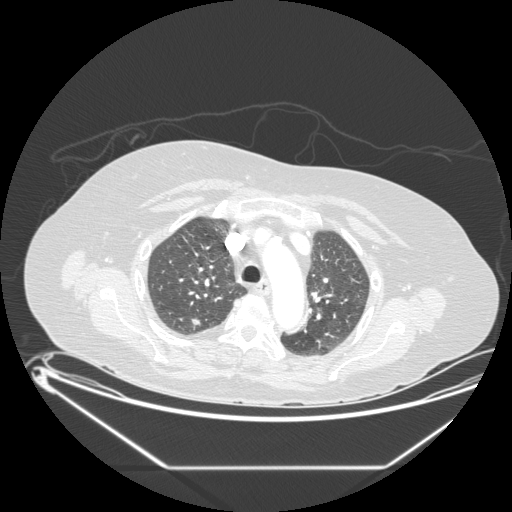
Axial chest CT slice 153 of 197 (counted from the lowest slice); 1.25 mm thick, image width 440 mm. Pulmonary nodule at left=190, top=317, right=200, bottom=327 (box = the union of the readers' outlines on this slice), outlined by all four readers; longest diameter on this slice 7.7–9.3 mm across the four outlines. The readers' ratings, as ranges where they differ, for the whole nodule: texture from 4/5 to 5/5 (solid) across the four readers; margin from 3/5 to 5/5 (circumscribed) across the four readers; sphericity from 3/5 (ovoid) to 5/5 (round) across the four readers; calcification absent, all four readers agreeing; internal structure soft tissue from all four readers; subtlety from 3/5 to 5/5 across the four readers; malignancy likelihood from 2/5 to 4/5 across the four readers. Scale key (1–5): texture non-solid→solid, margin indistinct→circumscribed, sphericity linear→round, subtlety extremely subtle→obvious, malignancy likelihood highly unlikely→highly suspicious of cancer. Box edges are in pixels from the top-left corner of the image.
Tube voltage 120 kVp; convolution kernel STANDARD.